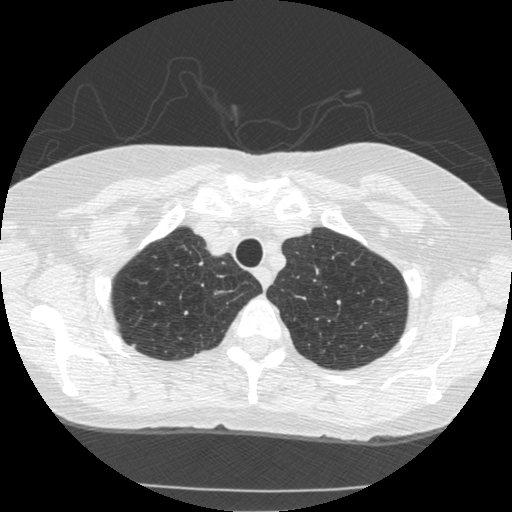
This is axial slice 432 of 519 (slice 1 is the lowest) of a chest CT; the image is 330 mm wide and the slice is 1.25 mm thick. Pulmonary nodule, outlined by one of the four readers. Box on this slice left=132, top=344, right=136, bottom=348, that reader's outline on this slice; longest diameter on this slice 3.2 mm. Ratings by that reader, for the whole nodule: texture 5/5 (solid); margin 4/5; sphericity 3/5 (ovoid); calcification absent; internal structure soft tissue; subtlety 5/5; malignancy likelihood 2/5. Scale key (1–5): texture non-solid→solid, margin indistinct→circumscribed, sphericity linear→round, subtlety extremely subtle→obvious, malignancy likelihood highly unlikely→highly suspicious of cancer. Box edges are in pixels from the top-left corner of the image.
Scan settings: 120 kVp, STANDARD reconstruction kernel.